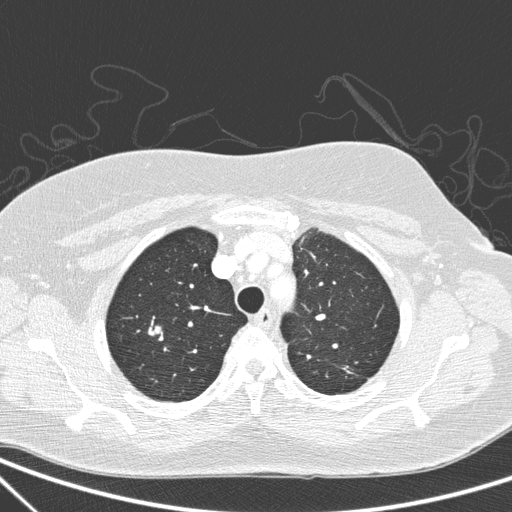
One axial slice (226 of 266, counting up from the lowest) of a chest CT acquired at 120 kVp with the D kernel; the image is 342 mm wide and the slice is 1.00 mm thick.
Pulmonary nodule, outlined by all four readers. Box on this slice left=149, top=324, right=162, bottom=337, the union of the readers' outlines on this slice; longest diameter on this slice 8.9 mm on average over the four outlines (7.5–9.9 mm). The readers' prevailing ratings and who disagreed, for the whole nodule: texture 5/5 (solid), all four readers agreeing; margin 3/5 by two of four readers; the rest gave 2/5 (one), 5/5 (circumscribed) (one); sphericity 4/5 by two of four readers; the rest gave 3/5 (ovoid) (one), 5/5 (round) (one); calcification absent from all four readers; internal structure soft tissue, all four readers agreeing; subtlety 5/5, all four readers agreeing; malignancy likelihood 5/5 by three of four readers; the rest gave 2/5 (one). Scale key (1–5): texture non-solid→solid, margin indistinct→circumscribed, sphericity linear→round, subtlety extremely subtle→obvious, malignancy likelihood highly unlikely→highly suspicious of cancer. Box edges are in pixels from the top-left corner of the image.